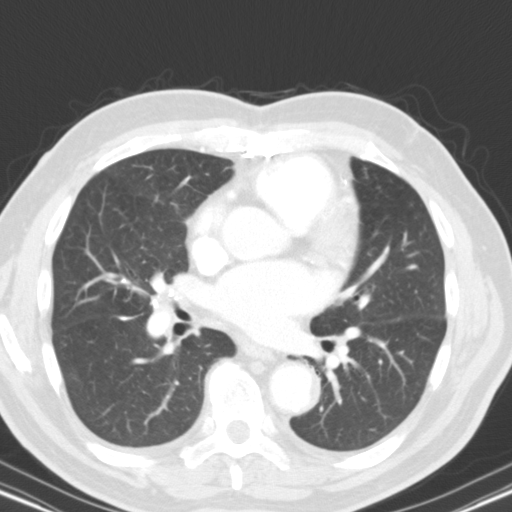
Axial chest CT slice 62 of 116 (counted from the lowest slice); tube voltage 130 kVp, convolution kernel B31s; slices 3.00 mm thick, image width 342 mm.
Pulmonary nodule outlined by three of the four readers; box left=121, top=317, right=128, bottom=320 (the union of the readers' outlines on this slice); median longest diameter on this slice 4.1 mm (readers' outlines 3.6–4.7 mm). Ratings, median across the readers with their spread, for the whole nodule: texture 5/5 (solid) from all three readers; margin 5/5 (circumscribed) at the median of three readers, spread 4/5 to 5/5 (circumscribed); median sphericity 3/5 (ovoid) (readers ranged 2/5 to 3/5 (ovoid)); calcification solid calcification, all three readers agreeing; internal structure soft tissue, all three readers agreeing; subtlety 4/5 at the median of three readers, spread 4–5; malignancy likelihood 1/5, all three readers agreeing. Scale key (1–5): texture non-solid→solid, margin indistinct→circumscribed, sphericity linear→round, subtlety extremely subtle→obvious, malignancy likelihood highly unlikely→highly suspicious of cancer. Box edges are in pixels from the top-left corner of the image.